Chest CT, axial plane, 120 kVp, kernel STANDARD. Slice 96/265 from the bottom of the scan; thickness 1.25 mm; image width 452 mm.
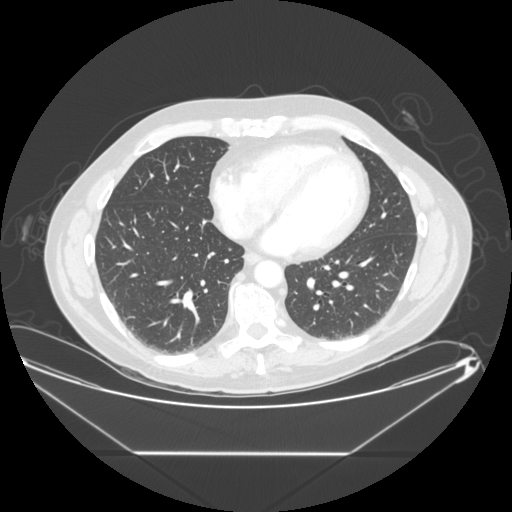
Pulmonary nodule at left=201, top=219, right=208, bottom=226 (box = the union of the readers' outlines on this slice), outlined by three of the four readers; longest diameter on this slice 5.0 mm on average over the three outlines (3.2–6.7 mm). The readers' prevailing ratings and who disagreed, for the whole nodule: texture 5/5 (solid), all three readers agreeing; margin 5/5 (circumscribed) from all three readers; sphericity 5/5 (round) by two of three readers; the rest gave 4/5 (one); calcification solid calcification from all three readers; internal structure soft tissue from all three readers; subtlety 5/5 by two of three readers; the rest gave 4/5 (one); malignancy likelihood 1/5 from all three readers. Scale key (1–5): texture non-solid→solid, margin indistinct→circumscribed, sphericity linear→round, subtlety extremely subtle→obvious, malignancy likelihood highly unlikely→highly suspicious of cancer. Box edges are in pixels from the top-left corner of the image.